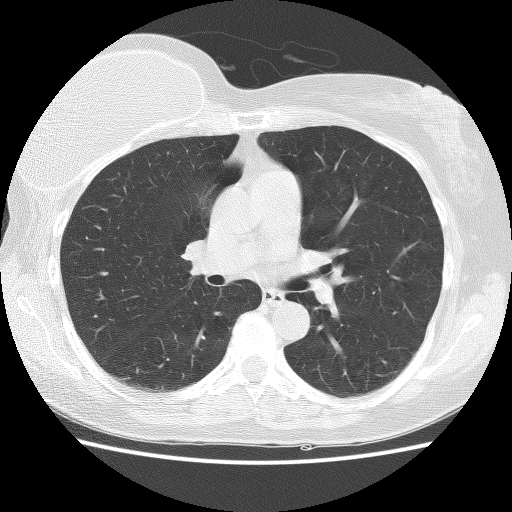
Axial chest CT slice 69 of 122 (counted from the lowest slice); tube voltage 140 kVp, convolution kernel BONE; slices 2.50 mm thick, image width 340 mm.
Pulmonary nodule, outlined by one of the four readers. Box on this slice left=389, top=279, right=395, bottom=288, that reader's outline on this slice; longest diameter on this slice 6.5 mm. That reader's ratings, for the whole nodule: texture 1/5 (non-solid); margin 2/5; sphericity 5/5 (round); calcification absent; internal structure soft tissue; subtlety 1/5; malignancy likelihood 3/5. Scale key (1–5): texture non-solid→solid, margin indistinct→circumscribed, sphericity linear→round, subtlety extremely subtle→obvious, malignancy likelihood highly unlikely→highly suspicious of cancer. Box edges are in pixels from the top-left corner of the image.